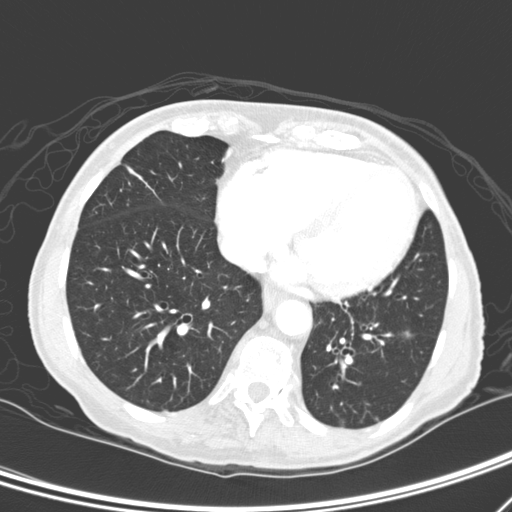
This is axial slice 104 of 276 (slice 1 is the lowest) of a chest CT; the image is 316 mm wide and the slice is 2.00 mm thick. Pulmonary nodule outlined by all four readers; box left=398, top=330, right=416, bottom=341 (the union of the readers' outlines on this slice); the four outlines give a longest diameter on this slice between 5.7 and 10.0 mm. The readers' ratings, as ranges where they differ, for the whole nodule: texture from 1/5 (non-solid) to 5/5 (solid) across the four readers; margin from 1/5 (indistinct) to 5/5 (circumscribed) across the four readers; sphericity from 2/5 to 4/5 across the four readers; calcification absent from all four readers; internal structure soft tissue from all four readers; subtlety rated between 2 and 4 out of 5 by the four readers; malignancy likelihood 2–4/5 (the readers disagree). Scale key (1–5): texture non-solid→solid, margin indistinct→circumscribed, sphericity linear→round, subtlety extremely subtle→obvious, malignancy likelihood highly unlikely→highly suspicious of cancer. Box edges are in pixels from the top-left corner of the image.
Scan settings: 120 kVp, D reconstruction kernel.